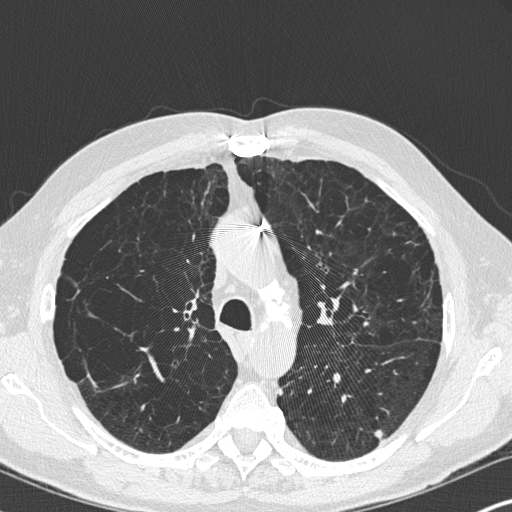
Axial chest CT slice 221 of 347 (counted from the lowest slice); 1.00 mm thick, image width 320 mm. Pulmonary nodule outlined by all four readers; box left=373, top=429, right=386, bottom=441 (the union of the readers' outlines on this slice); longest diameter on this slice 7.9 mm on average over the four outlines (7.0–8.7 mm). Ratings, by the readers' most common answer with dissent counted, for the whole nodule: texture 5/5 (solid) from all four readers; margin 5/5 (circumscribed) by two of four readers; the rest gave 2/5 (one), 4/5 (one); sphericity split among the readers: 3/5 (ovoid) (two), 4/5 (two); calcification absent from all four readers; internal structure soft tissue, all four readers agreeing; subtlety 4/5 by three of four readers; the rest gave 5/5 (one); malignancy likelihood 3/5, all four readers agreeing. Scale key (1–5): texture non-solid→solid, margin indistinct→circumscribed, sphericity linear→round, subtlety extremely subtle→obvious, malignancy likelihood highly unlikely→highly suspicious of cancer. Box edges are in pixels from the top-left corner of the image.
Acquired at 120 kVp and reconstructed with the B45f kernel.